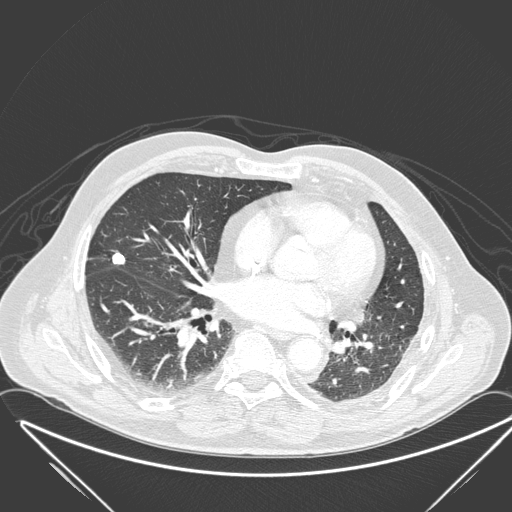
Axial chest CT slice 103 of 280 (counted from the lowest slice); 1.00 mm thick, image width 425 mm. Pulmonary nodule, outlined by all four readers. Box on this slice left=111, top=251, right=126, bottom=266, the union of the readers' outlines on this slice; median longest diameter on this slice 11.8 mm (readers' outlines 11.3–14.3 mm). Median ratings and the readers' spread, for the whole nodule: texture 5/5 (solid), all four readers agreeing; margin 4.5/5 at the median of four readers, spread 4/5 to 5/5 (circumscribed); sphericity 4/5 at the median of four readers, spread 3/5 (ovoid) to 5/5 (round); calcification split among the readers: absent (two), solid calcification (two); internal structure soft tissue from all four readers; subtlety 5/5 from all four readers; malignancy likelihood 3/5 at the median of four readers, spread 1–5. Scale key (1–5): texture non-solid→solid, margin indistinct→circumscribed, sphericity linear→round, subtlety extremely subtle→obvious, malignancy likelihood highly unlikely→highly suspicious of cancer. Box edges are in pixels from the top-left corner of the image.
Scan settings: 120 kVp, D reconstruction kernel.